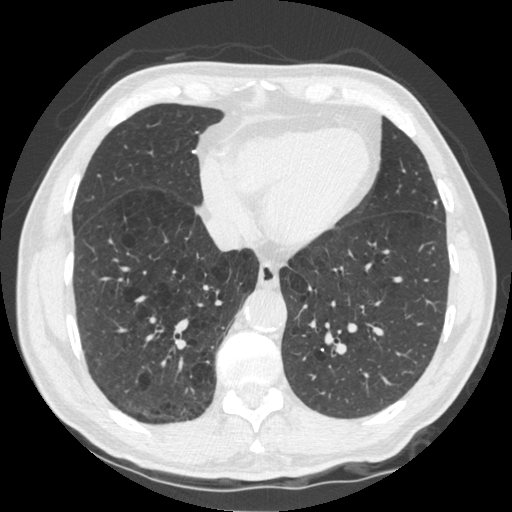
Axial slice 166 of 535 of a chest CT (slice 1 is the lowest), reconstructed with the STANDARD kernel at 120 kVp; 1.25 mm slice thickness and 340 mm image width.
Pulmonary nodule at left=434, top=200, right=438, bottom=204 (box = the one reader's outline on this slice), outlined by three of the four readers, one of them on this slice; longest diameter on this slice 3.3 mm. Ratings, by the readers' most common answer with dissent counted, for the whole nodule: texture 5/5 (solid) from all three readers; margin 5/5 (circumscribed), all three readers agreeing; sphericity 5/5 (round) from all three readers; calcification solid calcification, all three readers agreeing; internal structure soft tissue, all three readers agreeing; subtlety 5/5 from all three readers; malignancy likelihood 1/5, all three readers agreeing. Scale key (1–5): texture non-solid→solid, margin indistinct→circumscribed, sphericity linear→round, subtlety extremely subtle→obvious, malignancy likelihood highly unlikely→highly suspicious of cancer. Box edges are in pixels from the top-left corner of the image.